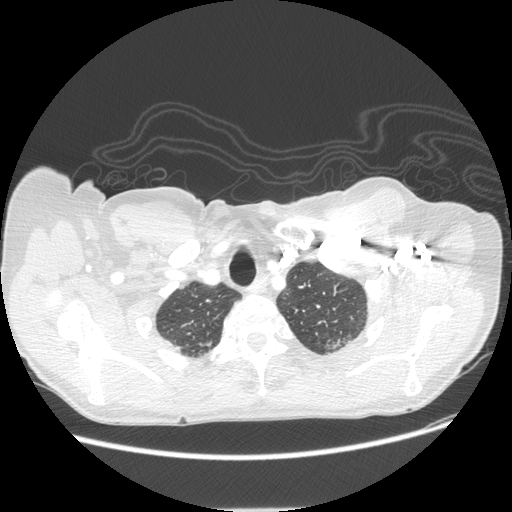
Axial slice 196 of 232 of a chest CT (slice 1 is the lowest), reconstructed with the STANDARD kernel at 120 kVp; 1.25 mm slice thickness and 380 mm image width.
Pulmonary nodule, outlined by all four readers, one of them on this slice. Box on this slice left=200, top=339, right=213, bottom=347, the one reader's outline on this slice; longest diameter on this slice 10.6 mm. Ratings, median across the readers with their spread, for the whole nodule: texture 5/5 (solid), all four readers agreeing; margin 4.5/5 at the median of four readers, spread 3/5 to 5/5 (circumscribed); sphericity 4.5/5 at the median of four readers, spread 4/5 to 5/5 (round); calcification absent, all four readers agreeing; internal structure soft tissue, all four readers agreeing; subtlety 3/5 at the median of four readers, spread 2–4; malignancy likelihood 3/5 at the median of four readers, spread 2–3. Scale key (1–5): texture non-solid→solid, margin indistinct→circumscribed, sphericity linear→round, subtlety extremely subtle→obvious, malignancy likelihood highly unlikely→highly suspicious of cancer. Box edges are in pixels from the top-left corner of the image.